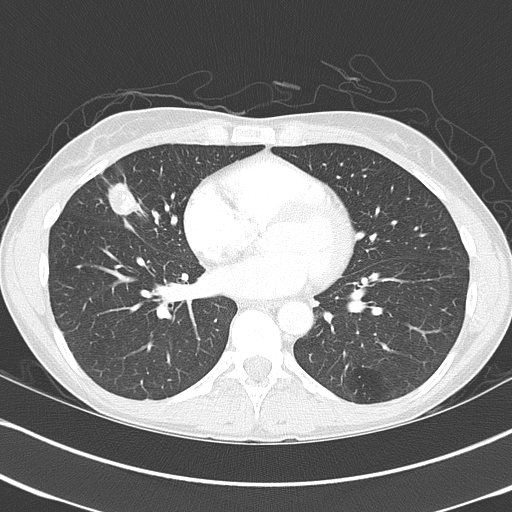
Axial slice 185 of 368 of a chest CT (slice 1 is the lowest), reconstructed with the B70f kernel at 120 kVp; 2.00 mm slice thickness and 319 mm image width.
Pulmonary nodule, outlined by all four readers. Box on this slice left=100, top=175, right=147, bottom=217, the union of the readers' outlines on this slice; the four outlines give a longest diameter on this slice between 21.8 and 39.3 mm. The readers' ratings, as ranges where they differ, for the whole nodule: texture 5/5 (solid) from all four readers; margin from 2/5 to 5/5 (circumscribed) across the four readers; sphericity from 2/5 to 3/5 (ovoid) across the four readers; calcification split among the readers: laminated calcification (one), absent (one), popcorn calcification (one), non-central calcification (one); internal structure soft tissue, all four readers agreeing; subtlety 5/5, all four readers agreeing; malignancy likelihood 1–5/5 (the readers disagree). Scale key (1–5): texture non-solid→solid, margin indistinct→circumscribed, sphericity linear→round, subtlety extremely subtle→obvious, malignancy likelihood highly unlikely→highly suspicious of cancer. Box edges are in pixels from the top-left corner of the image.